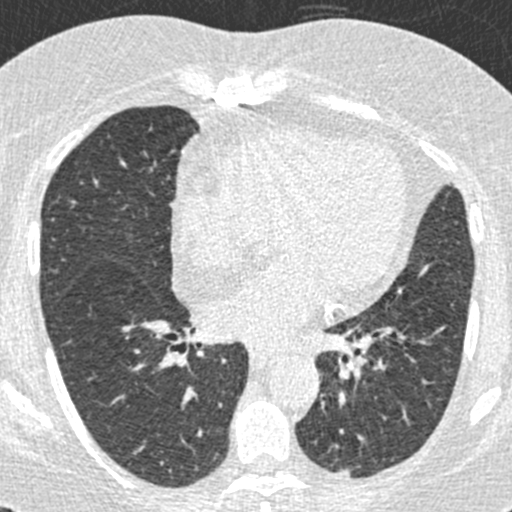
This is axial slice 234 of 423 (slice 1 is the lowest) of a chest CT; the image is 266 mm wide and the slice is 0.75 mm thick. Pulmonary nodule at left=336, top=468, right=351, bottom=477 (box = that reader's outline on this slice), outlined by one of the four readers; longest diameter on this slice 7.9 mm. That reader's ratings, for the whole nodule: texture 3/5 (part-solid); margin 3/5; sphericity 3/5 (ovoid); calcification absent; internal structure soft tissue; subtlety 5/5; malignancy likelihood 3/5. Scale key (1–5): texture non-solid→solid, margin indistinct→circumscribed, sphericity linear→round, subtlety extremely subtle→obvious, malignancy likelihood highly unlikely→highly suspicious of cancer. Box edges are in pixels from the top-left corner of the image.
Tube voltage 120 kVp; convolution kernel B30f.